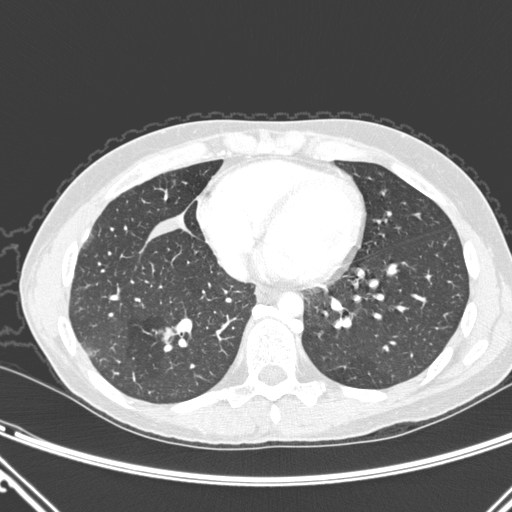
Axial chest CT slice 96 of 290 (counted from the lowest slice); 1.00 mm thick, image width 339 mm. Pulmonary nodule at left=156, top=325, right=179, bottom=346 (box = the union of the readers' outlines on this slice), outlined by all four readers; median longest diameter on this slice 13.0 mm (readers' outlines 10.4–15.3 mm). Median ratings and the readers' spread, for the whole nodule: texture 5/5 (solid), all four readers agreeing; median margin 4.5/5 (readers ranged 4/5 to 5/5 (circumscribed)); sphericity 4/5 at the median of four readers, spread 2/5 to 5/5 (round); calcification absent, all four readers agreeing; internal structure soft tissue from all four readers; subtlety 5/5 from all four readers; malignancy likelihood 4.5/5 at the median of four readers, spread 3–5. Scale key (1–5): texture non-solid→solid, margin indistinct→circumscribed, sphericity linear→round, subtlety extremely subtle→obvious, malignancy likelihood highly unlikely→highly suspicious of cancer. Box edges are in pixels from the top-left corner of the image.
Scan settings: 120 kVp, D reconstruction kernel.